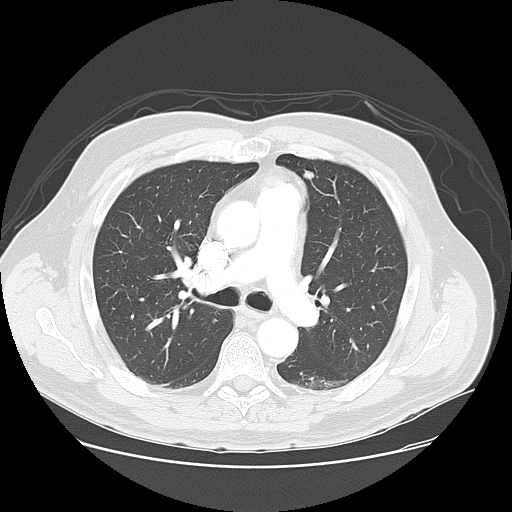
This is axial slice 96 of 143 (slice 1 is the lowest) of a chest CT; the image is 400 mm wide and the slice is 2.50 mm thick. Pulmonary nodule at left=302, top=170, right=315, bottom=181 (box = the union of the readers' outlines on this slice), outlined by all four readers; the four outlines give a longest diameter on this slice between 8.7 and 10.3 mm. The readers' ratings, as ranges where they differ, for the whole nodule: texture 5/5 (solid), all four readers agreeing; margin from 4/5 to 5/5 (circumscribed) across the four readers; sphericity from 4/5 to 5/5 (round) across the four readers; calcification: absent (two), non-central calcification (one), popcorn calcification (one); internal structure soft tissue, all four readers agreeing; subtlety 4–5/5 (the readers disagree); malignancy likelihood rated between 1 and 4 out of 5 by the four readers. Scale key (1–5): texture non-solid→solid, margin indistinct→circumscribed, sphericity linear→round, subtlety extremely subtle→obvious, malignancy likelihood highly unlikely→highly suspicious of cancer. Box edges are in pixels from the top-left corner of the image.
Scan settings: 120 kVp, LUNG reconstruction kernel.